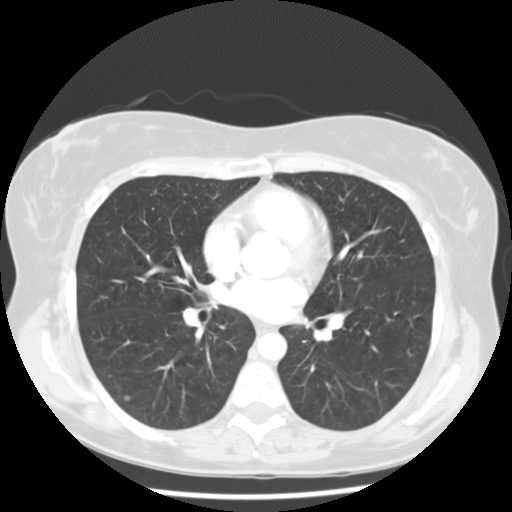
Chest CT, axial plane, 120 kVp, kernel STANDARD. Slice 79/133 from the bottom of the scan; thickness 2.50 mm; image width 340 mm.
Pulmonary nodule outlined by all four readers; box left=124, top=395, right=131, bottom=402 (the union of the readers' outlines on this slice); longest diameter on this slice 4.2–6.1 mm across the four outlines. The readers' ratings, as ranges where they differ, for the whole nodule: texture from 4/5 to 5/5 (solid) across the four readers; margin from 2/5 to 5/5 (circumscribed) across the four readers; sphericity from 4/5 to 5/5 (round) across the four readers; calcification absent, all four readers agreeing; internal structure soft tissue from all four readers; subtlety 1–3/5 (the readers disagree); malignancy likelihood 2–3/5 (the readers disagree). Scale key (1–5): texture non-solid→solid, margin indistinct→circumscribed, sphericity linear→round, subtlety extremely subtle→obvious, malignancy likelihood highly unlikely→highly suspicious of cancer. Box edges are in pixels from the top-left corner of the image.